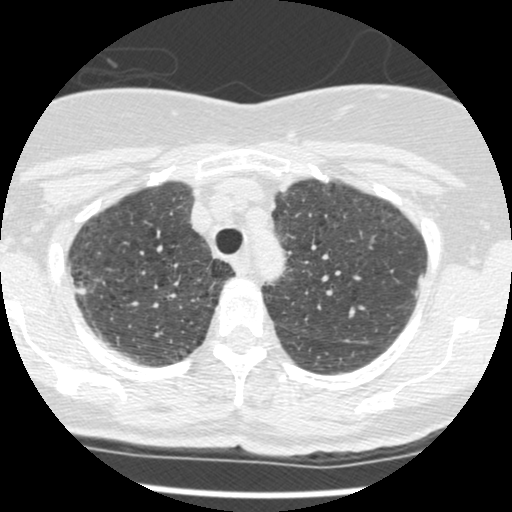
One axial slice (385 of 465, counting up from the lowest) of a chest CT acquired at 120 kVp with the STANDARD kernel; the image is 300 mm wide and the slice is 1.25 mm thick.
Pulmonary nodule outlined by one of the four readers; box left=76, top=287, right=86, bottom=295 (that reader's outline on this slice); longest diameter on this slice 6.3 mm. Ratings by that reader, for the whole nodule: texture 5/5 (solid); margin 4/5; sphericity 4/5; calcification absent; internal structure soft tissue; subtlety 3/5; malignancy likelihood 2/5. Scale key (1–5): texture non-solid→solid, margin indistinct→circumscribed, sphericity linear→round, subtlety extremely subtle→obvious, malignancy likelihood highly unlikely→highly suspicious of cancer. Box edges are in pixels from the top-left corner of the image.